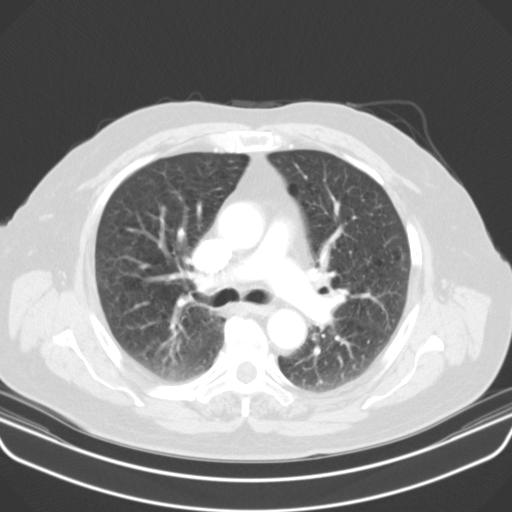
Axial slice 72 of 107 of a chest CT (slice 1 is the lowest), reconstructed with the B31s kernel at 130 kVp; 3.00 mm slice thickness and 380 mm image width.
Pulmonary nodule at left=401, top=253, right=405, bottom=261 (box = the one reader's outline on this slice), outlined by all four readers, one of them on this slice; longest diameter on this slice 6.3 mm. The readers' ratings, as ranges where they differ, for the whole nodule: texture from 4/5 to 5/5 (solid) across the four readers; margin from 2/5 to 5/5 (circumscribed) across the four readers; sphericity from 3/5 (ovoid) to 5/5 (round) across the four readers; calcification absent, all four readers agreeing; internal structure soft tissue from all four readers; subtlety 3–5/5 (the readers disagree); malignancy likelihood rated between 2 and 4 out of 5 by the four readers. Scale key (1–5): texture non-solid→solid, margin indistinct→circumscribed, sphericity linear→round, subtlety extremely subtle→obvious, malignancy likelihood highly unlikely→highly suspicious of cancer. Box edges are in pixels from the top-left corner of the image.